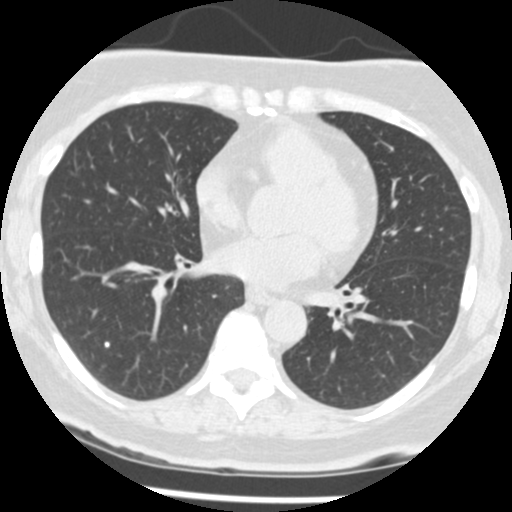
Axial chest CT slice 200 of 433 (counted from the lowest slice); tube voltage 120 kVp, convolution kernel STANDARD; slices 1.25 mm thick, image width 280 mm.
Pulmonary nodule outlined by three of the four readers; box left=103, top=341, right=110, bottom=348 (the union of the readers' outlines on this slice); longest diameter on this slice 3.9 mm on average over the three outlines (3.7–4.3 mm). The readers' prevailing ratings and who disagreed, for the whole nodule: texture 5/5 (solid) from all three readers; margin 5/5 (circumscribed) from all three readers; sphericity 5/5 (round) from all three readers; calcification solid calcification, all three readers agreeing; internal structure soft tissue from all three readers; subtlety 5/5, all three readers agreeing; malignancy likelihood 1/5 from all three readers. Scale key (1–5): texture non-solid→solid, margin indistinct→circumscribed, sphericity linear→round, subtlety extremely subtle→obvious, malignancy likelihood highly unlikely→highly suspicious of cancer. Box edges are in pixels from the top-left corner of the image.